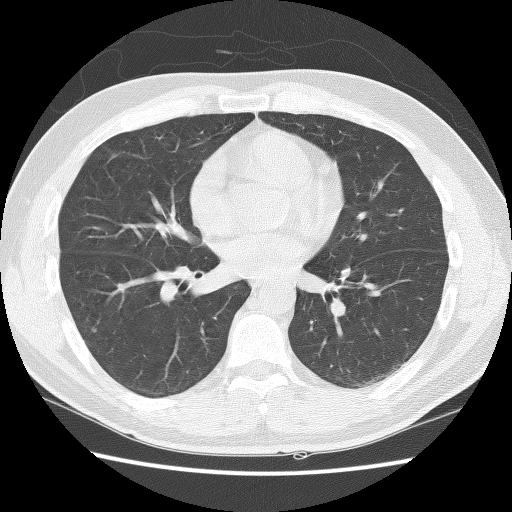
Axial chest CT slice 64 of 127 (counted from the lowest slice); tube voltage 140 kVp, convolution kernel BONE; slices 2.50 mm thick, image width 340 mm.
Pulmonary nodule outlined by two of the four readers; box left=90, top=327, right=98, bottom=334 (the union of the readers' outlines on this slice); median longest diameter on this slice 5.4 mm (readers' outlines 5.2–5.7 mm). Median ratings and the readers' spread, for the whole nodule: median texture 3.5/5 (readers ranged 2/5 to 5/5 (solid)); margin 3.5/5 at the median of two readers, spread 2/5 to 5/5 (circumscribed); median sphericity 4.5/5 (readers ranged 4/5 to 5/5 (round)); calcification absent, both readers agreeing; internal structure soft tissue from both readers; subtlety 2.5/5 at the median of two readers, spread 1–4; malignancy likelihood 2/5 from both readers. Scale key (1–5): texture non-solid→solid, margin indistinct→circumscribed, sphericity linear→round, subtlety extremely subtle→obvious, malignancy likelihood highly unlikely→highly suspicious of cancer. Box edges are in pixels from the top-left corner of the image.